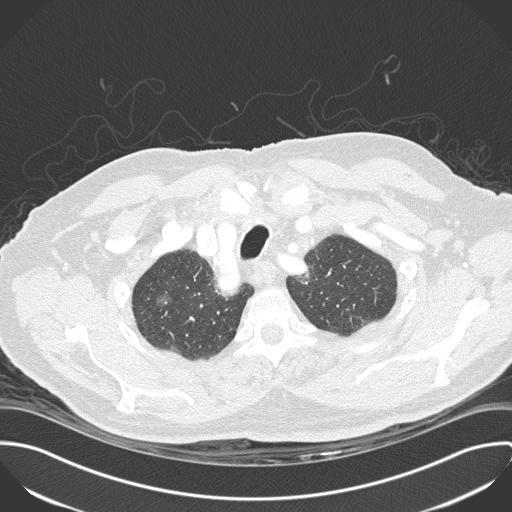
Slice 275/330 of a chest CT, counting up from the lowest; image width 390 mm, slice thickness 1.00 mm. Pulmonary nodule, outlined by all four readers. Box on this slice left=156, top=291, right=174, bottom=309, the union of the readers' outlines on this slice; median longest diameter on this slice 13.7 mm (readers' outlines 13.7–14.2 mm). Ratings, median across the readers with their spread, for the whole nodule: texture 1/5 (non-solid) at the median of four readers, spread 1/5 (non-solid) to 2/5; margin 2/5 at the median of four readers, spread 1/5 (indistinct) to 4/5; median sphericity 4/5 (readers ranged 3/5 (ovoid) to 5/5 (round)); calcification absent from all four readers; internal structure soft tissue, all four readers agreeing; subtlety 3/5 at the median of four readers, spread 1–4; median malignancy likelihood 3.5/5 (readers ranged 2–4). Scale key (1–5): texture non-solid→solid, margin indistinct→circumscribed, sphericity linear→round, subtlety extremely subtle→obvious, malignancy likelihood highly unlikely→highly suspicious of cancer. Box edges are in pixels from the top-left corner of the image.
Acquired at 120 kVp and reconstructed with the B45f kernel.